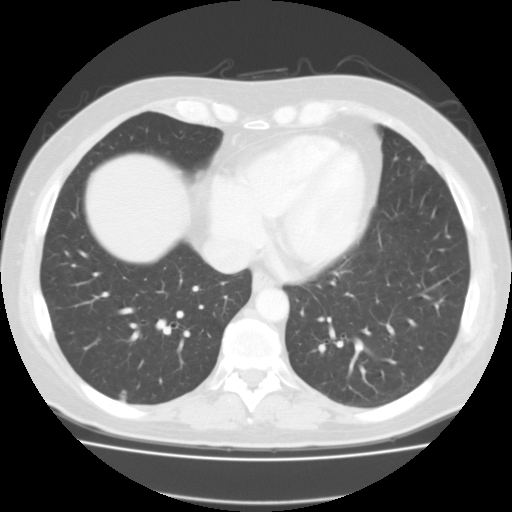
Axial chest CT slice 54 of 127 (counted from the lowest slice); tube voltage 135 kVp, convolution kernel FC01; slices 3.00 mm thick, image width 384 mm.
Two pulmonary nodules on this slice, listed from the image's left to its right. (1) Pulmonary nodule outlined by two of the four readers; box left=120, top=391, right=126, bottom=402 (the union of the readers' outlines on this slice); longest diameter on this slice 8.3 mm on average over the two outlines (7.7–8.8 mm). The readers' prevailing ratings and who disagreed, for the whole nodule: texture split among the readers: 3/5 (part-solid) (one), 4/5 (one); margin split among the readers: 2/5 (one), 3/5 (one); sphericity split among the readers: 3/5 (ovoid) (one), 4/5 (one); calcification absent, both readers agreeing; internal structure soft tissue from both readers; subtlety split among the readers: 3/5 (one), 4/5 (one); malignancy likelihood split among the readers: 2/5 (one), 3/5 (one). (2) Pulmonary nodule outlined by one of the four readers; box left=196, top=170, right=205, bottom=179 (that reader's outline on this slice); longest diameter on this slice 9.0 mm. Ratings by that reader, for the whole nodule: texture 5/5 (solid); margin 2/5; sphericity 3/5 (ovoid); calcification absent; internal structure soft tissue; subtlety 4/5; malignancy likelihood 3/5. Scale key (1–5): texture non-solid→solid, margin indistinct→circumscribed, sphericity linear→round, subtlety extremely subtle→obvious, malignancy likelihood highly unlikely→highly suspicious of cancer. Box edges are in pixels from the top-left corner of the image.